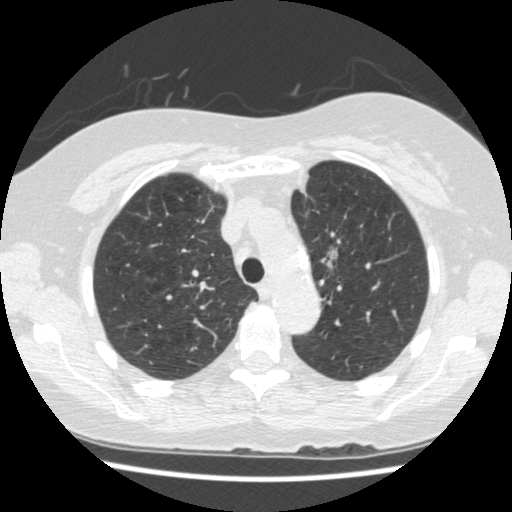
This is axial slice 349 of 474 (slice 1 is the lowest) of a chest CT; the image is 320 mm wide and the slice is 1.25 mm thick. Pulmonary nodule at left=321, top=247, right=337, bottom=271 (box = that reader's outline on this slice), outlined by one of the four readers; longest diameter on this slice 15.1 mm. Ratings by that reader, for the whole nodule: texture 1/5 (non-solid); margin 2/5; sphericity 3/5 (ovoid); calcification absent; internal structure soft tissue; subtlety 3/5; malignancy likelihood 2/5. Scale key (1–5): texture non-solid→solid, margin indistinct→circumscribed, sphericity linear→round, subtlety extremely subtle→obvious, malignancy likelihood highly unlikely→highly suspicious of cancer. Box edges are in pixels from the top-left corner of the image.
Scan settings: 120 kVp, STANDARD reconstruction kernel.